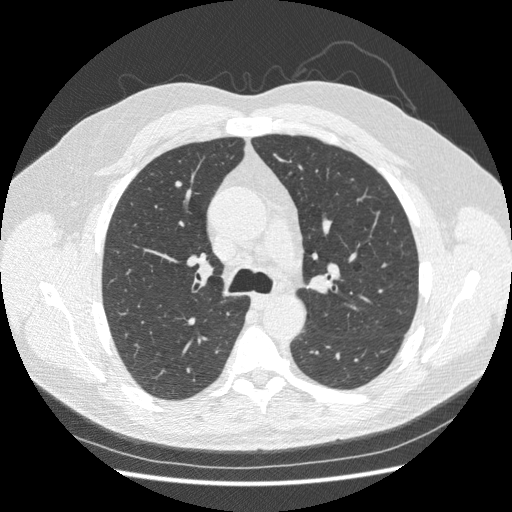
One axial slice (159 of 250, counting up from the lowest) of a chest CT acquired at 120 kVp with the STANDARD kernel; the image is 360 mm wide and the slice is 1.25 mm thick.
Pulmonary nodule, outlined by all four readers. Box on this slice left=174, top=180, right=182, bottom=188, the union of the readers' outlines on this slice; longest diameter on this slice 5.8 mm on average over the four outlines (5.4–6.6 mm). Ratings, by the readers' most common answer with dissent counted, for the whole nodule: texture 5/5 (solid) from all four readers; margin split among the readers: 4/5 (two), 5/5 (circumscribed) (two); sphericity 3/5 (ovoid) by two of four readers; the rest gave 4/5 (one), 5/5 (round) (one); calcification absent from all four readers; internal structure soft tissue, all four readers agreeing; subtlety 3/5 by two of four readers; the rest gave 4/5 (one), 5/5 (one); malignancy likelihood 3/5 by two of four readers; the rest gave 2/5 (one), 4/5 (one). Scale key (1–5): texture non-solid→solid, margin indistinct→circumscribed, sphericity linear→round, subtlety extremely subtle→obvious, malignancy likelihood highly unlikely→highly suspicious of cancer. Box edges are in pixels from the top-left corner of the image.